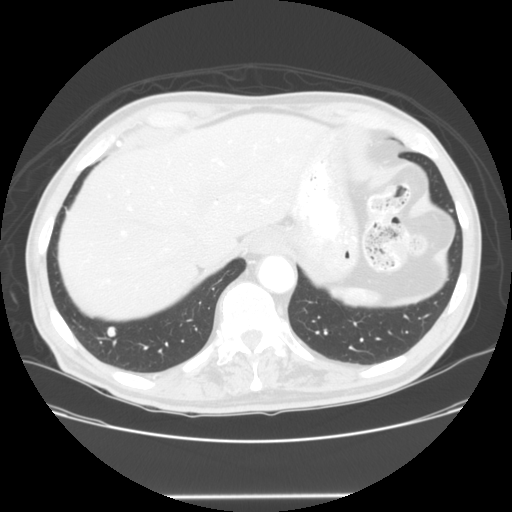
Chest CT, axial plane, 120 kVp, kernel STANDARD. Slice 29/128 from the bottom of the scan; thickness 2.50 mm; image width 380 mm.
Pulmonary nodule, outlined by all four readers. Box on this slice left=106, top=326, right=116, bottom=337, the union of the readers' outlines on this slice; median longest diameter on this slice 8.2 mm (readers' outlines 7.4–8.7 mm). Median ratings and the readers' spread, for the whole nodule: texture 5/5 (solid) from all four readers; margin 4.5/5 at the median of four readers, spread 4/5 to 5/5 (circumscribed); median sphericity 4/5 (readers ranged 3/5 (ovoid) to 5/5 (round)); calcification absent from all four readers; internal structure soft tissue, all four readers agreeing; subtlety 4/5 at the median of four readers, spread 3–5; median malignancy likelihood 3/5 (readers ranged 2–4). Scale key (1–5): texture non-solid→solid, margin indistinct→circumscribed, sphericity linear→round, subtlety extremely subtle→obvious, malignancy likelihood highly unlikely→highly suspicious of cancer. Box edges are in pixels from the top-left corner of the image.